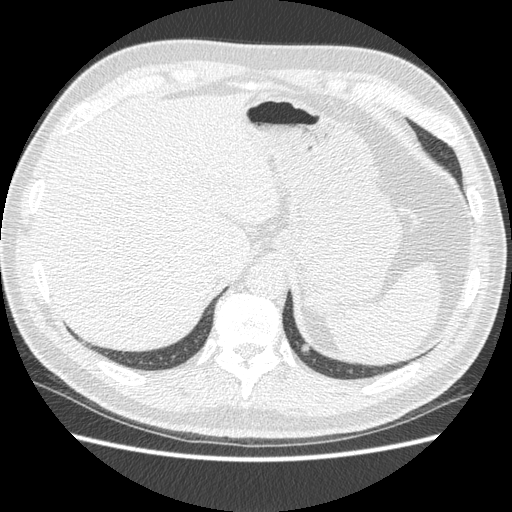
Slice 100/477 of a chest CT, counting up from the lowest; image width 360 mm, slice thickness 1.25 mm. Pulmonary nodule, outlined by all four readers. Box on this slice left=300, top=343, right=310, bottom=353, the union of the readers' outlines on this slice; median longest diameter on this slice 7.1 mm (readers' outlines 6.7–8.2 mm). Ratings, median across the readers with their spread, for the whole nodule: texture 5/5 (solid) from all four readers; median margin 4/5 (readers ranged 4/5 to 5/5 (circumscribed)); median sphericity 3.5/5 (readers ranged 3/5 (ovoid) to 5/5 (round)); calcification split among the readers: solid calcification (one), non-central calcification (one), central calcification (one), absent (one); internal structure soft tissue from all four readers; median subtlety 4/5 (readers ranged 3–5); malignancy likelihood 1.5/5 at the median of four readers, spread 1–2. Scale key (1–5): texture non-solid→solid, margin indistinct→circumscribed, sphericity linear→round, subtlety extremely subtle→obvious, malignancy likelihood highly unlikely→highly suspicious of cancer. Box edges are in pixels from the top-left corner of the image.
Scan settings: 120 kVp, STANDARD reconstruction kernel.